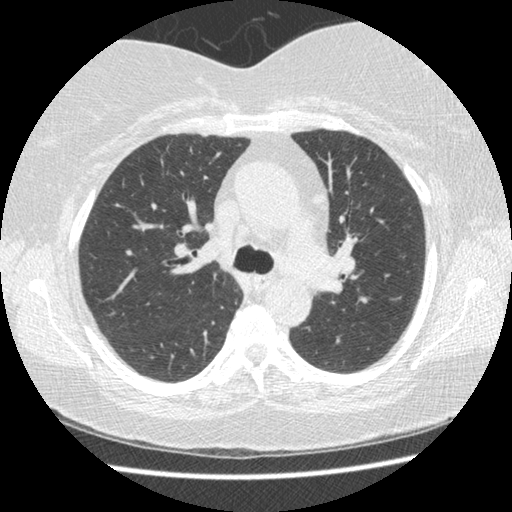
Axial slice 335 of 474 of a chest CT (slice 1 is the lowest), reconstructed with the STANDARD kernel at 120 kVp; 1.25 mm slice thickness and 330 mm image width.
No nodule of 3 mm or larger was outlined by any of the four readers on this slice.